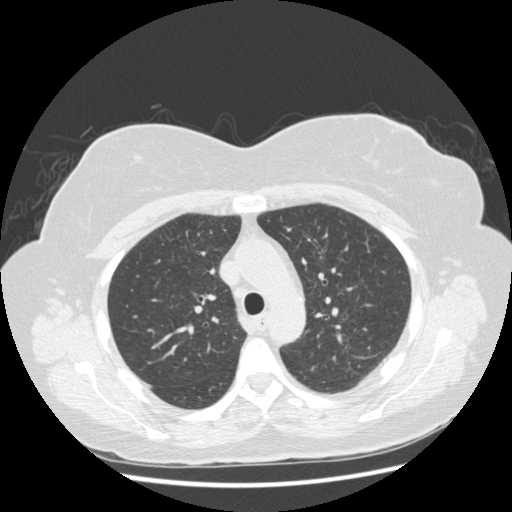
Chest CT, axial plane, 120 kVp, kernel STANDARD. Slice 330/481 from the bottom of the scan; thickness 1.25 mm; image width 360 mm.
Pulmonary nodule, outlined by one of the four readers. Box on this slice left=312, top=366, right=316, bottom=369, that reader's outline on this slice; longest diameter on this slice 3.1 mm. Ratings by that reader, for the whole nodule: texture 4/5; margin 4/5; sphericity 4/5; calcification absent; internal structure soft tissue; subtlety 5/5; malignancy likelihood 3/5. Scale key (1–5): texture non-solid→solid, margin indistinct→circumscribed, sphericity linear→round, subtlety extremely subtle→obvious, malignancy likelihood highly unlikely→highly suspicious of cancer. Box edges are in pixels from the top-left corner of the image.